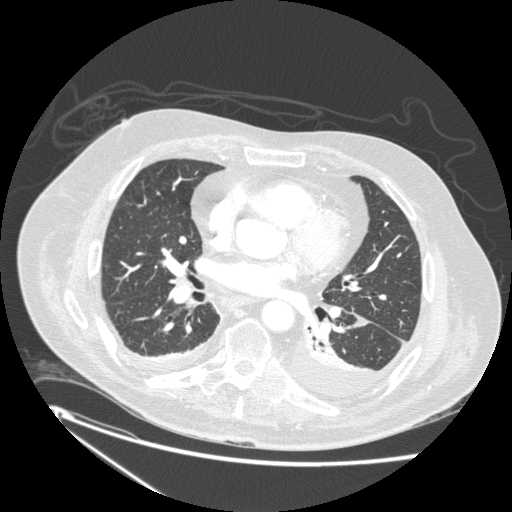
This is axial slice 116 of 238 (slice 1 is the lowest) of a chest CT; the image is 400 mm wide and the slice is 1.25 mm thick. None of the four readers outlined a nodule of 3 mm or more on this slice.
Acquired at 120 kVp and reconstructed with the STANDARD kernel.